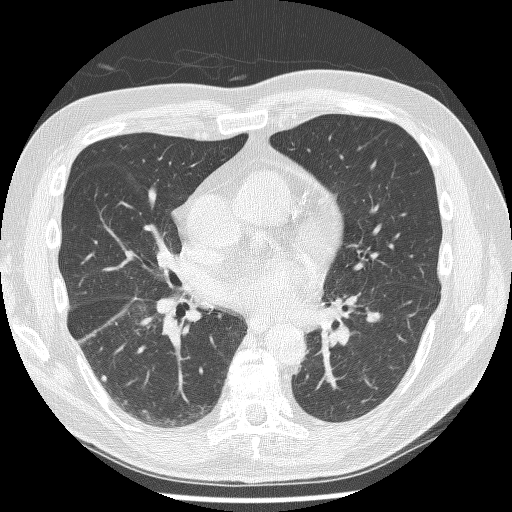
Slice 125/244 of a chest CT, counting up from the lowest; image width 345 mm, slice thickness 1.25 mm. Pulmonary nodule at left=100, top=375, right=107, bottom=382 (box = the union of the readers' outlines on this slice), outlined by all four readers; longest diameter on this slice 5.0 mm on average over the four outlines (3.9–5.8 mm). The readers' prevailing ratings and who disagreed, for the whole nodule: most readers (three of four) put texture at 5/5 (solid), others 4/5 (one); margin 5/5 (circumscribed) by two of four readers; the rest gave 2/5 (one), 4/5 (one); sphericity 4/5 by two of four readers; the rest gave 3/5 (ovoid) (one), 5/5 (round) (one); calcification absent from all four readers; internal structure soft tissue from all four readers; subtlety split among the readers: 3/5 (two), 4/5 (two); malignancy likelihood 2/5 by two of four readers; the rest gave 3/5 (one), 4/5 (one). Scale key (1–5): texture non-solid→solid, margin indistinct→circumscribed, sphericity linear→round, subtlety extremely subtle→obvious, malignancy likelihood highly unlikely→highly suspicious of cancer. Box edges are in pixels from the top-left corner of the image.
Scan settings: 120 kVp, BONE reconstruction kernel.